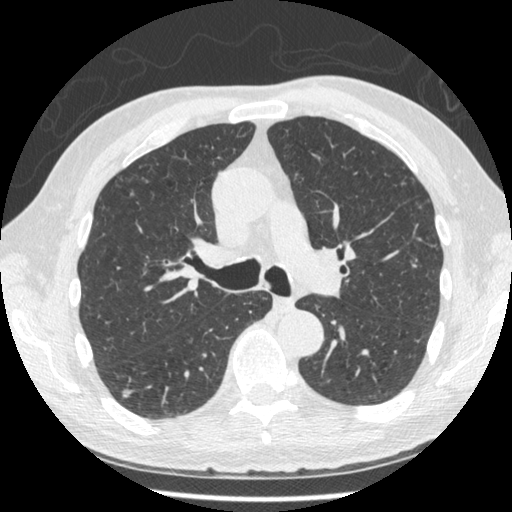
One axial slice (298 of 481, counting up from the lowest) of a chest CT acquired at 120 kVp with the STANDARD kernel; the image is 340 mm wide and the slice is 1.25 mm thick.
Pulmonary nodule outlined by one of the four readers; box left=121, top=389, right=131, bottom=398 (that reader's outline on this slice); longest diameter on this slice 8.5 mm. That reader's ratings, for the whole nodule: texture 5/5 (solid); margin 5/5 (circumscribed); sphericity 3/5 (ovoid); calcification absent; internal structure soft tissue; subtlety 4/5; malignancy likelihood 3/5. Scale key (1–5): texture non-solid→solid, margin indistinct→circumscribed, sphericity linear→round, subtlety extremely subtle→obvious, malignancy likelihood highly unlikely→highly suspicious of cancer. Box edges are in pixels from the top-left corner of the image.